Chest CT, axial plane, 120 kVp, kernel B45f. Slice 107/298 from the bottom of the scan; thickness 1.00 mm; image width 280 mm.
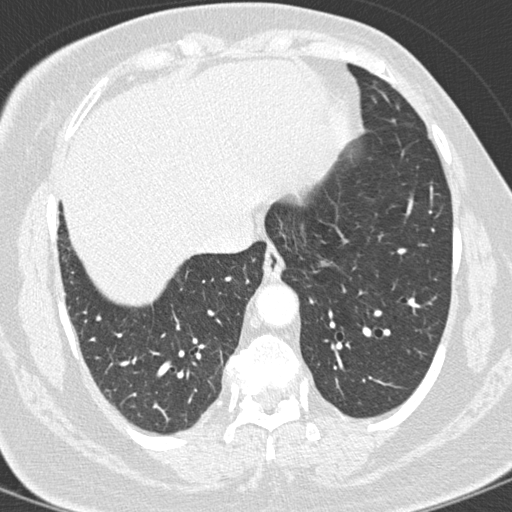
Pulmonary nodule outlined by three of the four readers; box left=320, top=261, right=329, bottom=267 (the union of the readers' outlines on this slice); longest diameter on this slice 4.8 mm on average over the three outlines (4.7–5.2 mm). The readers' prevailing ratings and who disagreed, for the whole nodule: texture 5/5 (solid) by two of three readers; the rest gave 4/5 (one); margin 5/5 (circumscribed) by two of three readers; the rest gave 3/5 (one); sphericity split among the readers: 3/5 (ovoid) (one), 4/5 (one), 5/5 (round) (one); calcification absent, all three readers agreeing; internal structure soft tissue, all three readers agreeing; most readers (two of three) put subtlety at 1/5, others 3/5 (one); malignancy likelihood 3/5 by two of three readers; the rest gave 2/5 (one). Scale key (1–5): texture non-solid→solid, margin indistinct→circumscribed, sphericity linear→round, subtlety extremely subtle→obvious, malignancy likelihood highly unlikely→highly suspicious of cancer. Box edges are in pixels from the top-left corner of the image.